Axial chest CT slice 23 of 111 (counted from the lowest slice); tube voltage 135 kVp, convolution kernel FC01; slices 3.00 mm thick, image width 298 mm.
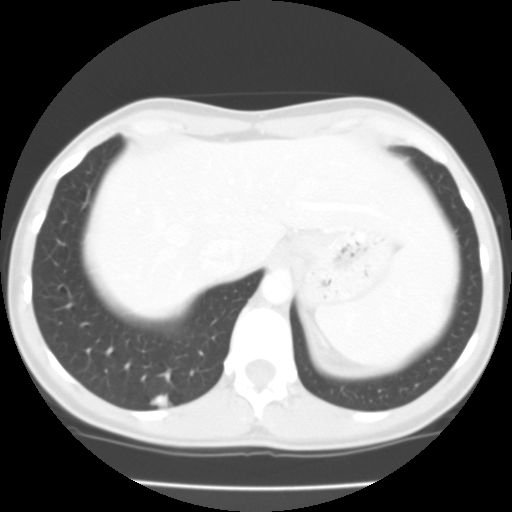
Pulmonary nodule at left=149, top=392, right=172, bottom=410 (box = the union of the readers' outlines on this slice), outlined by all four readers; median longest diameter on this slice 12.9 mm (readers' outlines 11.0–13.9 mm). Median ratings and the readers' spread, for the whole nodule: texture 3.5/5 at the median of four readers, spread 3/5 (part-solid) to 5/5 (solid); median margin 3/5 (readers ranged 1/5 (indistinct) to 3/5); sphericity 2.5/5 at the median of four readers, spread 2/5 to 3/5 (ovoid); calcification absent, all four readers agreeing; internal structure soft tissue, all four readers agreeing; subtlety 5/5 at the median of four readers, spread 4–5; malignancy likelihood 3/5 at the median of four readers, spread 3–4. Scale key (1–5): texture non-solid→solid, margin indistinct→circumscribed, sphericity linear→round, subtlety extremely subtle→obvious, malignancy likelihood highly unlikely→highly suspicious of cancer. Box edges are in pixels from the top-left corner of the image.